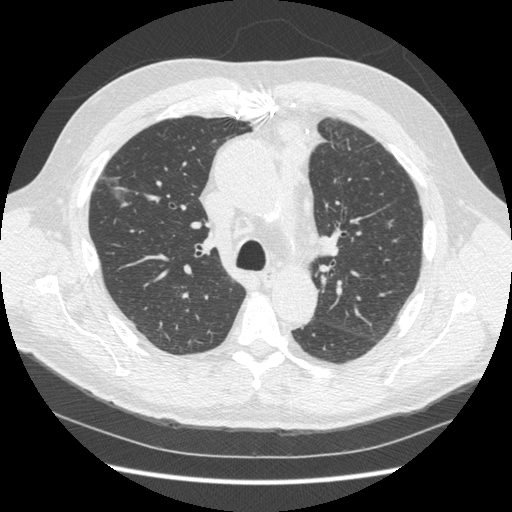
Chest CT, axial plane, 120 kVp, kernel STANDARD. Slice 230/369 from the bottom of the scan; thickness 1.25 mm; image width 360 mm.
Pulmonary nodule outlined by one of the four readers; box left=100, top=173, right=124, bottom=203 (that reader's outline on this slice); longest diameter on this slice 25.0 mm. Ratings by that reader, for the whole nodule: texture 1/5 (non-solid); margin 1/5 (indistinct); sphericity 3/5 (ovoid); calcification absent; internal structure soft tissue; subtlety 3/5; malignancy likelihood 3/5. Scale key (1–5): texture non-solid→solid, margin indistinct→circumscribed, sphericity linear→round, subtlety extremely subtle→obvious, malignancy likelihood highly unlikely→highly suspicious of cancer. Box edges are in pixels from the top-left corner of the image.